One axial slice (346 of 557, counting up from the lowest) of a chest CT acquired at 120 kVp with the STANDARD kernel; the image is 360 mm wide and the slice is 1.25 mm thick.
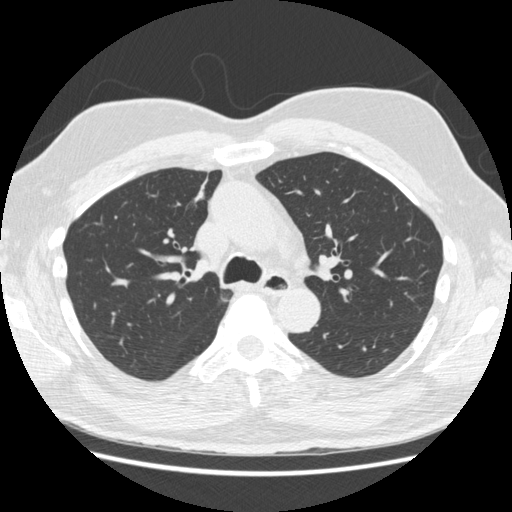
Pulmonary nodule outlined by all four readers, three of them on this slice; box left=194, top=190, right=204, bottom=202 (the union of the readers' outlines on this slice); median longest diameter on this slice 6.5 mm (readers' outlines 5.7–9.9 mm). Median ratings and the readers' spread, for the whole nodule: texture 5/5 (solid), all four readers agreeing; median margin 4/5 (readers ranged 4/5 to 5/5 (circumscribed)); sphericity 3/5 (ovoid), all four readers agreeing; calcification absent from all four readers; internal structure soft tissue from all four readers; subtlety 4.5/5 at the median of four readers, spread 3–5; malignancy likelihood 2.5/5 at the median of four readers, spread 1–4. Scale key (1–5): texture non-solid→solid, margin indistinct→circumscribed, sphericity linear→round, subtlety extremely subtle→obvious, malignancy likelihood highly unlikely→highly suspicious of cancer. Box edges are in pixels from the top-left corner of the image.